One axial slice (135 of 244, counting up from the lowest) of a chest CT acquired at 120 kVp with the BONE kernel; the image is 373 mm wide and the slice is 1.25 mm thick.
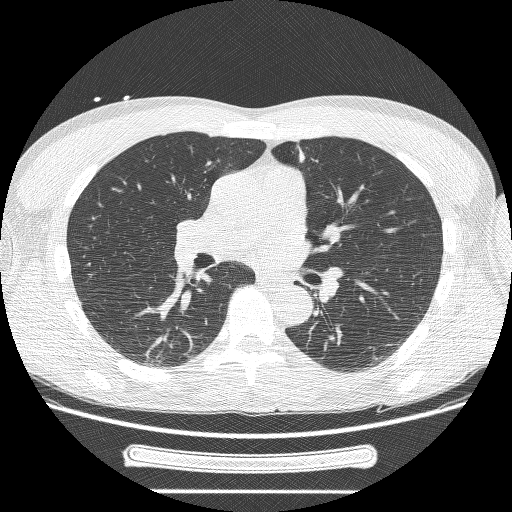
Pulmonary nodule outlined by three of the four readers, one of them on this slice; box left=298, top=147, right=305, bottom=163 (the one reader's outline on this slice); longest diameter on this slice 12.4 mm. Ratings, median across the readers with their spread, for the whole nodule: median texture 5/5 (solid) (readers ranged 3/5 (part-solid) to 5/5 (solid)); median margin 2/5 (readers ranged 1/5 (indistinct) to 3/5); median sphericity 3/5 (ovoid) (readers ranged 2/5 to 4/5); calcification absent from all three readers; internal structure soft tissue, all three readers agreeing; subtlety 5/5 from all three readers; malignancy likelihood 5/5 at the median of three readers, spread 3–5. Scale key (1–5): texture non-solid→solid, margin indistinct→circumscribed, sphericity linear→round, subtlety extremely subtle→obvious, malignancy likelihood highly unlikely→highly suspicious of cancer. Box edges are in pixels from the top-left corner of the image.